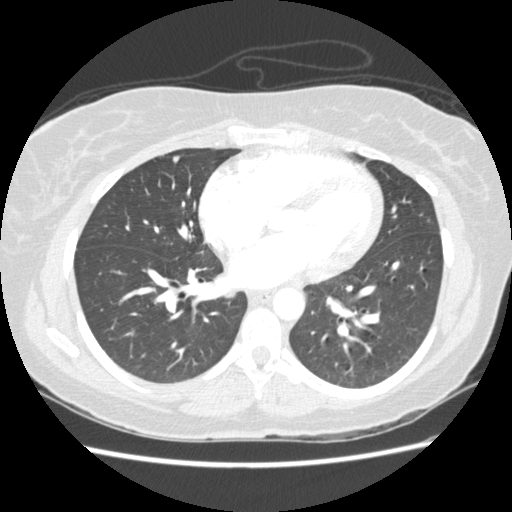
This is axial slice 117 of 238 (slice 1 is the lowest) of a chest CT; the image is 340 mm wide and the slice is 1.25 mm thick. Pulmonary nodule at left=173, top=155, right=180, bottom=163 (box = the union of the readers' outlines on this slice), outlined by three of the four readers; longest diameter on this slice 5.7–5.9 mm across the three outlines. The readers' ratings, as ranges where they differ, for the whole nodule: texture 5/5 (solid) from all three readers; margin 5/5 (circumscribed), all three readers agreeing; sphericity from 3/5 (ovoid) to 4/5 across the three readers; calcification absent, all three readers agreeing; internal structure soft tissue from all three readers; subtlety 3–4/5 (the readers disagree); malignancy likelihood 2/5 from all three readers. Scale key (1–5): texture non-solid→solid, margin indistinct→circumscribed, sphericity linear→round, subtlety extremely subtle→obvious, malignancy likelihood highly unlikely→highly suspicious of cancer. Box edges are in pixels from the top-left corner of the image.
Tube voltage 120 kVp; convolution kernel STANDARD.